Axial chest CT slice 454 of 513 (counted from the lowest slice); tube voltage 120 kVp, convolution kernel STANDARD; slices 1.25 mm thick, image width 380 mm.
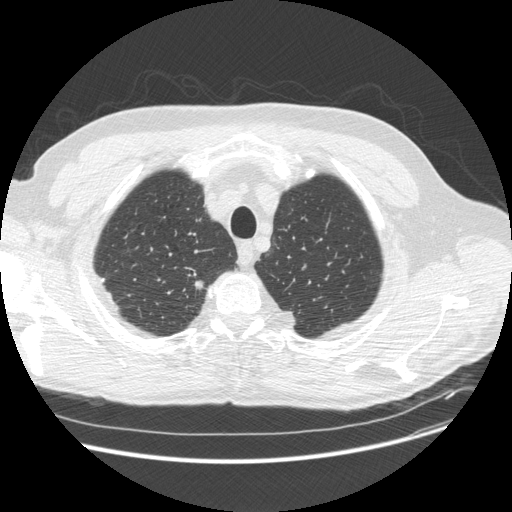
Pulmonary nodule at left=193, top=279, right=204, bottom=291 (box = the union of the readers' outlines on this slice), outlined by all four readers; longest diameter on this slice 8.0–9.3 mm across the four outlines. The readers' ratings, as ranges where they differ, for the whole nodule: texture from 4/5 to 5/5 (solid) across the four readers; margin from 2/5 to 5/5 (circumscribed) across the four readers; sphericity from 2/5 to 5/5 (round) across the four readers; calcification absent from all four readers; internal structure soft tissue, all four readers agreeing; subtlety from 3/5 to 5/5 across the four readers; malignancy likelihood rated between 4 and 5 out of 5 by the four readers. Scale key (1–5): texture non-solid→solid, margin indistinct→circumscribed, sphericity linear→round, subtlety extremely subtle→obvious, malignancy likelihood highly unlikely→highly suspicious of cancer. Box edges are in pixels from the top-left corner of the image.